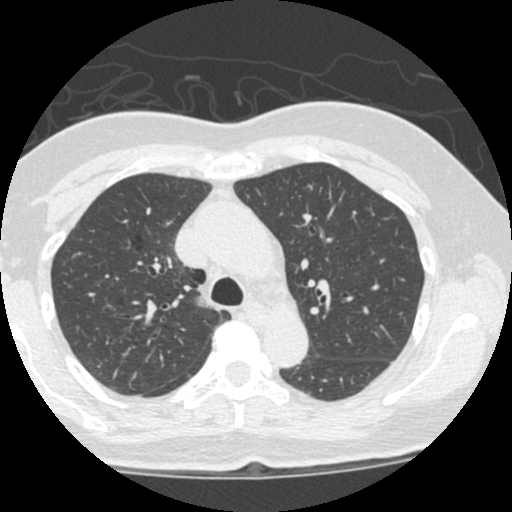
This is axial slice 366 of 490 (slice 1 is the lowest) of a chest CT; the image is 280 mm wide and the slice is 1.25 mm thick. Pulmonary nodule at left=86, top=358, right=94, bottom=365 (box = the one reader's outline on this slice), outlined by three of the four readers, one of them on this slice; longest diameter on this slice 5.0 mm. The readers' prevailing ratings and who disagreed, for the whole nodule: most readers (two of three) put texture at 1/5 (non-solid), others 5/5 (solid) (one); margin 2/5 by two of three readers; the rest gave 4/5 (one); sphericity split among the readers: 3/5 (ovoid) (one), 4/5 (one), 5/5 (round) (one); calcification absent from all three readers; internal structure soft tissue from all three readers; subtlety 5/5 by two of three readers; the rest gave 1/5 (one); malignancy likelihood split among the readers: 2/5 (one), 3/5 (one), 5/5 (one). Scale key (1–5): texture non-solid→solid, margin indistinct→circumscribed, sphericity linear→round, subtlety extremely subtle→obvious, malignancy likelihood highly unlikely→highly suspicious of cancer. Box edges are in pixels from the top-left corner of the image.
Scan settings: 120 kVp, STANDARD reconstruction kernel.